Axial slice 136 of 208 of a chest CT (slice 1 is the lowest), reconstructed with the BONE kernel at 120 kVp; 1.25 mm slice thickness and 370 mm image width.
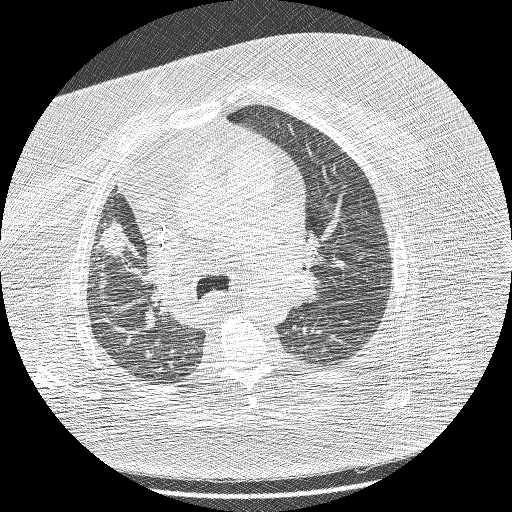
Pulmonary nodule, outlined by all four readers. Box on this slice left=98, top=221, right=127, bottom=256, the union of the readers' outlines on this slice; longest diameter on this slice 22.4–25.7 mm across the four outlines. The readers' ratings, as ranges where they differ, for the whole nodule: texture 5/5 (solid), all four readers agreeing; margin from 1/5 (indistinct) to 3/5 across the four readers; sphericity from 3/5 (ovoid) to 4/5 across the four readers; calcification absent from all four readers; internal structure soft tissue from all four readers; subtlety 5/5 from all four readers; malignancy likelihood 5/5, all four readers agreeing. Scale key (1–5): texture non-solid→solid, margin indistinct→circumscribed, sphericity linear→round, subtlety extremely subtle→obvious, malignancy likelihood highly unlikely→highly suspicious of cancer. Box edges are in pixels from the top-left corner of the image.